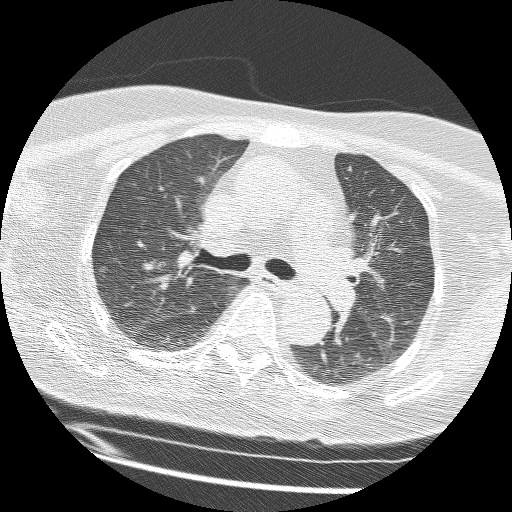
Slice 98/161 of a chest CT, counting up from the lowest; image width 281 mm, slice thickness 1.25 mm. Pulmonary nodule at left=99, top=265, right=108, bottom=271 (box = that reader's outline on this slice), outlined by one of the four readers; longest diameter on this slice 5.4 mm. That reader's ratings, for the whole nodule: texture 1/5 (non-solid); margin 2/5; sphericity 4/5; calcification absent; internal structure soft tissue; subtlety 1/5; malignancy likelihood 2/5. Scale key (1–5): texture non-solid→solid, margin indistinct→circumscribed, sphericity linear→round, subtlety extremely subtle→obvious, malignancy likelihood highly unlikely→highly suspicious of cancer. Box edges are in pixels from the top-left corner of the image.
Tube voltage 120 kVp; convolution kernel BONE.